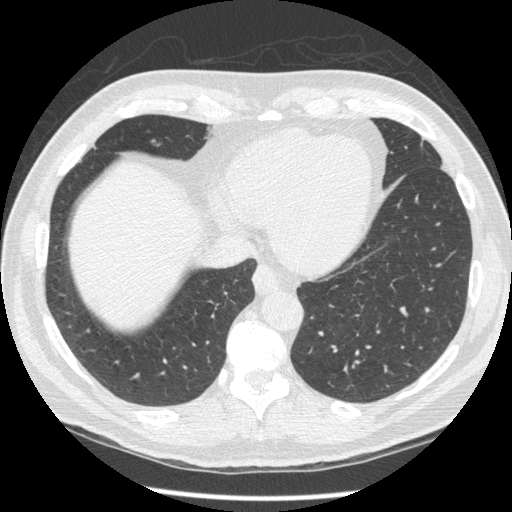
Axial chest CT slice 109 of 452 (counted from the lowest slice); 1.25 mm thick, image width 360 mm. Pulmonary nodule outlined by one of the four readers; box left=151, top=139, right=156, bottom=143 (that reader's outline on this slice); longest diameter on this slice 3.8 mm. Ratings by that reader, for the whole nodule: texture 5/5 (solid); margin 5/5 (circumscribed); sphericity 5/5 (round); calcification absent; internal structure soft tissue; subtlety 5/5; malignancy likelihood 3/5. Scale key (1–5): texture non-solid→solid, margin indistinct→circumscribed, sphericity linear→round, subtlety extremely subtle→obvious, malignancy likelihood highly unlikely→highly suspicious of cancer. Box edges are in pixels from the top-left corner of the image.
Acquired at 120 kVp and reconstructed with the STANDARD kernel.